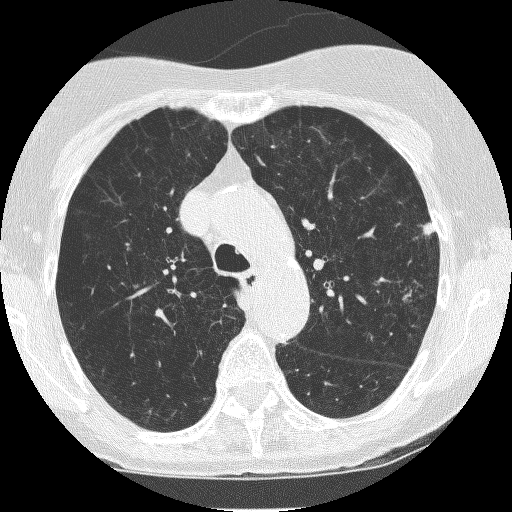
Axial slice 168 of 235 of a chest CT (slice 1 is the lowest), reconstructed with the BONE kernel at 120 kVp; 1.25 mm slice thickness and 275 mm image width.
Two pulmonary nodules are outlined on this slice; from the image's left to its right: (1) Pulmonary nodule, outlined by all four readers, one of them on this slice. Box on this slice left=402, top=290, right=412, bottom=301, the one reader's outline on this slice; longest diameter on this slice 7.6 mm. Ratings, by the readers' most common answer with dissent counted, for the whole nodule: texture 5/5 (solid) by three of four readers; the rest gave 4/5 (one); most readers (three of four) put margin at 4/5, others 1/5 (indistinct) (one); sphericity 4/5 by two of four readers; the rest gave 2/5 (one), 3/5 (ovoid) (one); calcification absent by three of four readers, central calcification (one); internal structure soft tissue, all four readers agreeing; subtlety 5/5 by three of four readers; the rest gave 4/5 (one); malignancy likelihood 5/5 by three of four readers; the rest gave 3/5 (one). (2) Pulmonary nodule at left=422, top=222, right=433, bottom=237 (box = the union of the readers' outlines on this slice), outlined by all four readers; median longest diameter on this slice 7.2 mm (readers' outlines 7.0–8.4 mm). Ratings, median across the readers with their spread, for the whole nodule: median texture 5/5 (solid) (readers ranged 4/5 to 5/5 (solid)); median margin 4/5 (readers ranged 3/5 to 5/5 (circumscribed)); median sphericity 3/5 (ovoid) (readers ranged 2/5 to 5/5 (round)); calcification absent, all four readers agreeing; internal structure soft tissue from all four readers; subtlety 5/5 at the median of four readers, spread 4–5; malignancy likelihood 3.5/5 at the median of four readers, spread 2–4. Scale key (1–5): texture non-solid→solid, margin indistinct→circumscribed, sphericity linear→round, subtlety extremely subtle→obvious, malignancy likelihood highly unlikely→highly suspicious of cancer. Box edges are in pixels from the top-left corner of the image.